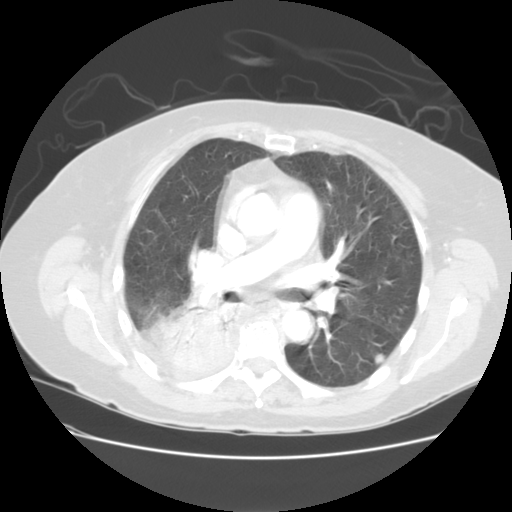
This is axial slice 93 of 133 (slice 1 is the lowest) of a chest CT; the image is 360 mm wide and the slice is 2.50 mm thick. Pulmonary nodule outlined by all four readers; box left=374, top=353, right=385, bottom=365 (the union of the readers' outlines on this slice); median longest diameter on this slice 8.8 mm (readers' outlines 8.2–9.0 mm). Ratings, median across the readers with their spread, for the whole nodule: texture 5/5 (solid) from all four readers; median margin 4.5/5 (readers ranged 3/5 to 5/5 (circumscribed)); median sphericity 4.5/5 (readers ranged 3/5 (ovoid) to 5/5 (round)); calcification absent from all four readers; internal structure soft tissue, all four readers agreeing; median subtlety 4/5 (readers ranged 4–5); median malignancy likelihood 3/5 (readers ranged 2–3). Scale key (1–5): texture non-solid→solid, margin indistinct→circumscribed, sphericity linear→round, subtlety extremely subtle→obvious, malignancy likelihood highly unlikely→highly suspicious of cancer. Box edges are in pixels from the top-left corner of the image.
Scan settings: 120 kVp, STANDARD reconstruction kernel.